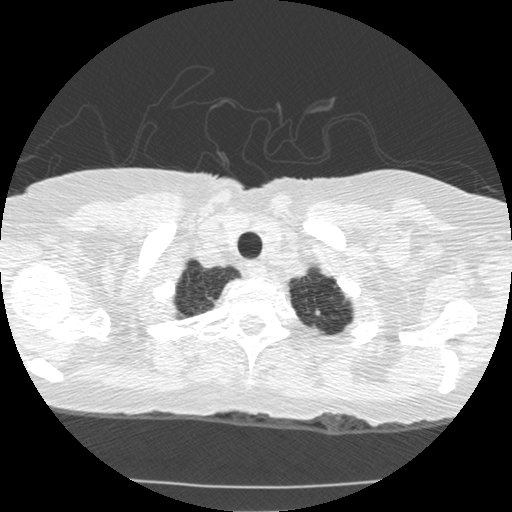
One axial slice (478 of 519, counting up from the lowest) of a chest CT acquired at 120 kVp with the STANDARD kernel; the image is 330 mm wide and the slice is 1.25 mm thick.
Pulmonary nodule outlined by two of the four readers; box left=315, top=310, right=320, bottom=316 (the union of the readers' outlines on this slice); median longest diameter on this slice 4.4 mm (readers' outlines 4.3–4.6 mm). Ratings, median across the readers with their spread, for the whole nodule: texture 5/5 (solid) from both readers; median margin 4.5/5 (readers ranged 4/5 to 5/5 (circumscribed)); sphericity 4/5 from both readers; calcification absent, both readers agreeing; internal structure soft tissue, both readers agreeing; subtlety 5/5 from both readers; median malignancy likelihood 2.5/5 (readers ranged 2–3). Scale key (1–5): texture non-solid→solid, margin indistinct→circumscribed, sphericity linear→round, subtlety extremely subtle→obvious, malignancy likelihood highly unlikely→highly suspicious of cancer. Box edges are in pixels from the top-left corner of the image.